Axial slice 61 of 471 of a chest CT (slice 1 is the lowest), reconstructed with the STANDARD kernel at 120 kVp; 1.25 mm slice thickness and 300 mm image width.
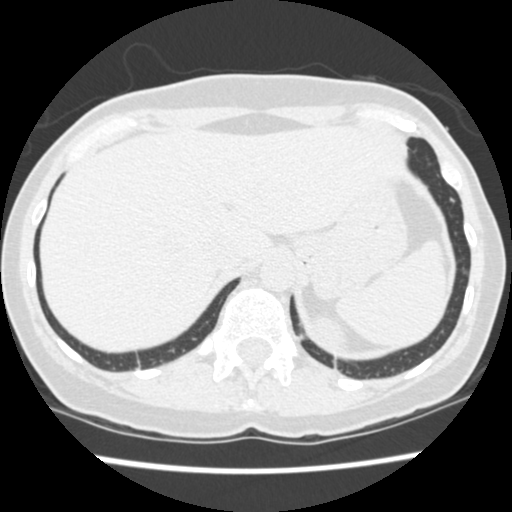
Pulmonary nodule at left=449, top=197, right=455, bottom=203 (box = the union of the readers' outlines on this slice), outlined by all four readers; median longest diameter on this slice 3.8 mm (readers' outlines 3.8–4.2 mm). Ratings, median across the readers with their spread, for the whole nodule: texture 5/5 (solid), all four readers agreeing; margin 4/5 at the median of four readers, spread 4/5 to 5/5 (circumscribed); median sphericity 3/5 (ovoid) (readers ranged 3/5 (ovoid) to 5/5 (round)); calcification absent, all four readers agreeing; internal structure soft tissue, all four readers agreeing; subtlety 3/5 at the median of four readers, spread 3–4; median malignancy likelihood 3/5 (readers ranged 2–4). Scale key (1–5): texture non-solid→solid, margin indistinct→circumscribed, sphericity linear→round, subtlety extremely subtle→obvious, malignancy likelihood highly unlikely→highly suspicious of cancer. Box edges are in pixels from the top-left corner of the image.